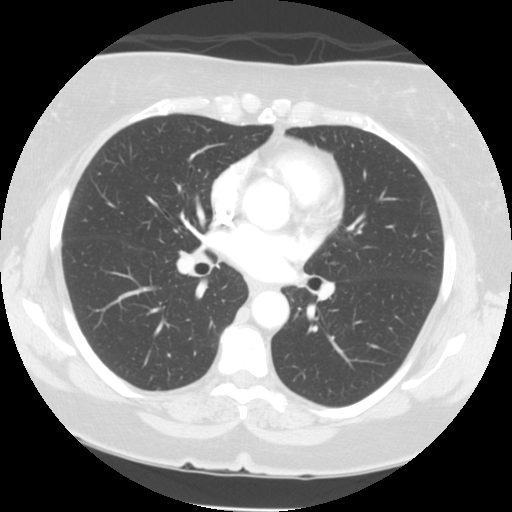
One axial slice (72 of 133, counting up from the lowest) of a chest CT acquired at 120 kVp with the STANDARD kernel; the image is 340 mm wide and the slice is 2.50 mm thick.
None of the four readers outlined a nodule of 3 mm or more on this slice.